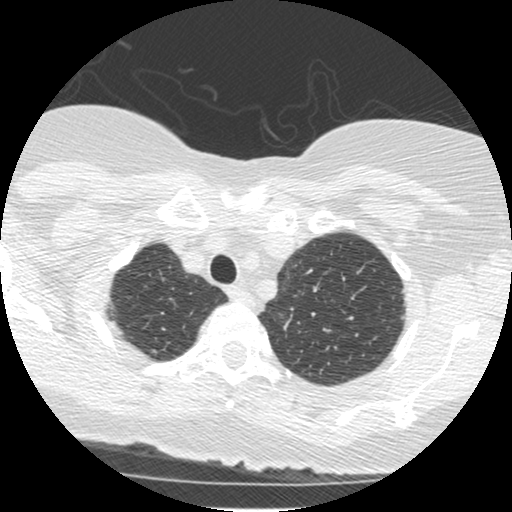
Axial chest CT slice 309 of 372 (counted from the lowest slice); 1.25 mm thick, image width 300 mm. Pulmonary nodule outlined by one of the four readers; box left=400, top=315, right=405, bottom=320 (that reader's outline on this slice); longest diameter on this slice 3.8 mm. That reader's ratings, for the whole nodule: texture 5/5 (solid); margin 4/5; sphericity 3/5 (ovoid); calcification absent; internal structure soft tissue; subtlety 5/5; malignancy likelihood 3/5. Scale key (1–5): texture non-solid→solid, margin indistinct→circumscribed, sphericity linear→round, subtlety extremely subtle→obvious, malignancy likelihood highly unlikely→highly suspicious of cancer. Box edges are in pixels from the top-left corner of the image.
Scan settings: 120 kVp, STANDARD reconstruction kernel.